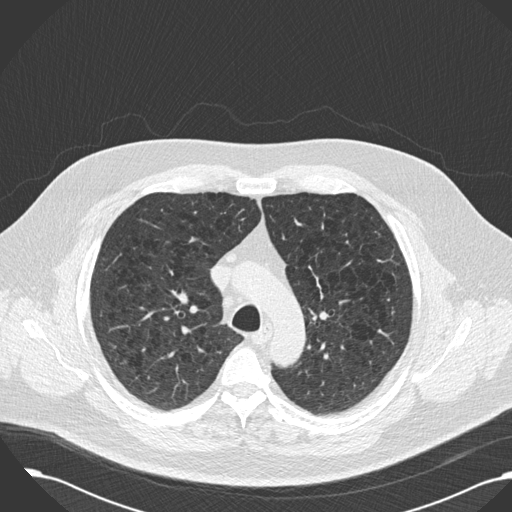
Chest CT, axial plane, 120 kVp, kernel B30f. Slice 126/181 from the bottom of the scan; thickness 2.00 mm; image width 390 mm.
None of the four readers outlined a nodule of 3 mm or more on this slice.